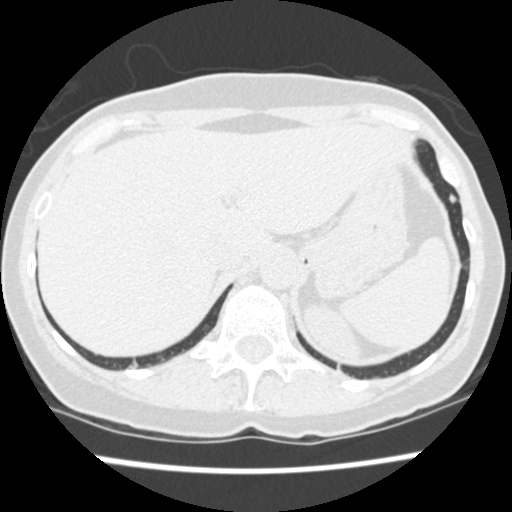
Axial chest CT slice 54 of 471 (counted from the lowest slice); 1.25 mm thick, image width 300 mm. Pulmonary nodule, outlined by all four readers. Box on this slice left=448, top=192, right=458, bottom=205, the union of the readers' outlines on this slice; longest diameter on this slice 6.4 mm on average over the four outlines (5.6–8.0 mm). Ratings, by the readers' most common answer with dissent counted, for the whole nodule: texture 5/5 (solid) from all four readers; margin 4/5 by three of four readers; the rest gave 5/5 (circumscribed) (one); most readers (three of four) put sphericity at 3/5 (ovoid), others 5/5 (round) (one); calcification absent, all four readers agreeing; internal structure soft tissue from all four readers; subtlety 3/5 by three of four readers; the rest gave 4/5 (one); malignancy likelihood 3/5 by two of four readers; the rest gave 2/5 (one), 4/5 (one). Scale key (1–5): texture non-solid→solid, margin indistinct→circumscribed, sphericity linear→round, subtlety extremely subtle→obvious, malignancy likelihood highly unlikely→highly suspicious of cancer. Box edges are in pixels from the top-left corner of the image.
Tube voltage 120 kVp; convolution kernel STANDARD.